Axial chest CT slice 151 of 187 (counted from the lowest slice); tube voltage 120 kVp, convolution kernel B30f; slices 2.00 mm thick, image width 360 mm.
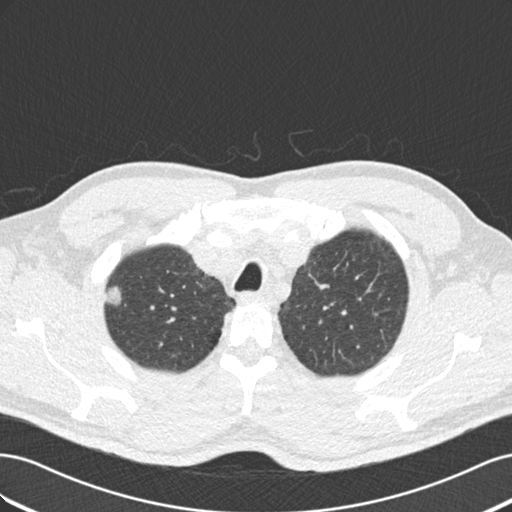
Pulmonary nodule at left=103, top=286, right=122, bottom=307 (box = the union of the readers' outlines on this slice), outlined by all four readers; median longest diameter on this slice 14.3 mm (readers' outlines 13.9–15.4 mm). Median ratings and the readers' spread, for the whole nodule: median texture 4.5/5 (readers ranged 4/5 to 5/5 (solid)); median margin 3.5/5 (readers ranged 2/5 to 5/5 (circumscribed)); median sphericity 4/5 (readers ranged 2/5 to 5/5 (round)); calcification absent from all four readers; internal structure soft tissue, all four readers agreeing; subtlety 5/5 from all four readers; median malignancy likelihood 5/5 (readers ranged 3–5). Scale key (1–5): texture non-solid→solid, margin indistinct→circumscribed, sphericity linear→round, subtlety extremely subtle→obvious, malignancy likelihood highly unlikely→highly suspicious of cancer. Box edges are in pixels from the top-left corner of the image.